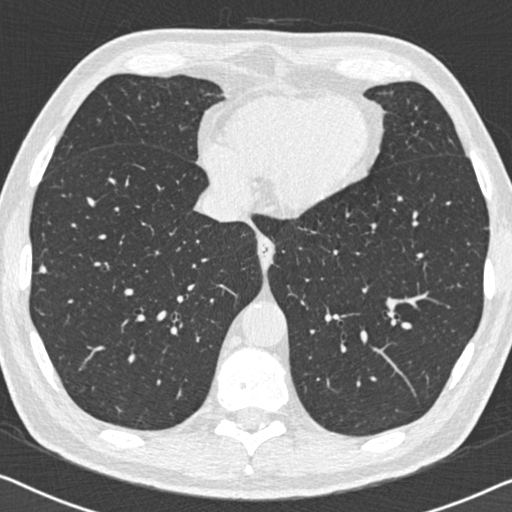
Axial slice 212 of 558 of a chest CT (slice 1 is the lowest), reconstructed with the B30f kernel at 120 kVp; 0.75 mm slice thickness and 332 mm image width.
Two pulmonary nodules are outlined on this slice; from the image's left to its right: (1) Pulmonary nodule, outlined by all four readers. Box on this slice left=39, top=265, right=47, bottom=274, the union of the readers' outlines on this slice; longest diameter on this slice 5.8 mm on average over the four outlines (4.7–6.5 mm). Ratings, by the readers' most common answer with dissent counted, for the whole nodule: texture 5/5 (solid) from all four readers; margin split among the readers: 4/5 (two), 5/5 (circumscribed) (two); sphericity 5/5 (round) from all four readers; calcification absent from all four readers; internal structure soft tissue from all four readers; subtlety 4/5 by two of four readers; the rest gave 3/5 (one), 5/5 (one); malignancy likelihood 2/5 by two of four readers; the rest gave 3/5 (one), 4/5 (one). (2) Pulmonary nodule, outlined by two of the four readers, one of them on this slice. Box on this slice left=483, top=227, right=488, bottom=230, the one reader's outline on this slice; longest diameter on this slice 3.5 mm. Median ratings and the readers' spread, for the whole nodule: texture 4.5/5 at the median of two readers, spread 4/5 to 5/5 (solid); margin 4/5 from both readers; median sphericity 4.5/5 (readers ranged 4/5 to 5/5 (round)); calcification absent, both readers agreeing; internal structure soft tissue from both readers; median subtlety 4/5 (readers ranged 3–5); malignancy likelihood 2.5/5 at the median of two readers, spread 2–3. Scale key (1–5): texture non-solid→solid, margin indistinct→circumscribed, sphericity linear→round, subtlety extremely subtle→obvious, malignancy likelihood highly unlikely→highly suspicious of cancer. Box edges are in pixels from the top-left corner of the image.